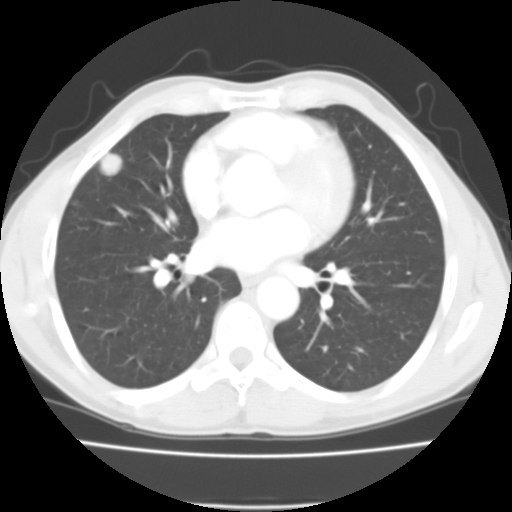
Axial slice 52 of 104 of a chest CT (slice 1 is the lowest), reconstructed with the FC01 kernel at 135 kVp; 3.00 mm slice thickness and 318 mm image width.
Pulmonary nodule at left=98, top=151, right=124, bottom=177 (box = the union of the readers' outlines on this slice), outlined by all four readers; the four outlines give a longest diameter on this slice between 15.9 and 16.7 mm. The readers' ratings, as ranges where they differ, for the whole nodule: texture from 4/5 to 5/5 (solid) across the four readers; margin from 4/5 to 5/5 (circumscribed) across the four readers; sphericity from 4/5 to 5/5 (round) across the four readers; calcification absent from all four readers; internal structure soft tissue, all four readers agreeing; subtlety 5/5 from all four readers; malignancy likelihood 3/5, all four readers agreeing. Scale key (1–5): texture non-solid→solid, margin indistinct→circumscribed, sphericity linear→round, subtlety extremely subtle→obvious, malignancy likelihood highly unlikely→highly suspicious of cancer. Box edges are in pixels from the top-left corner of the image.